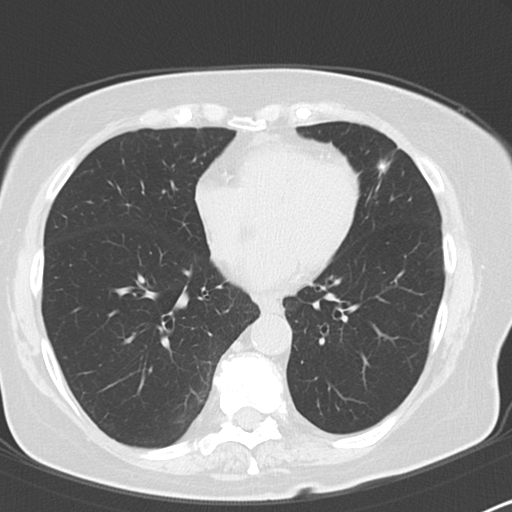
Axial chest CT slice 45 of 101 (counted from the lowest slice); tube voltage 120 kVp, convolution kernel B45f; slices 3.00 mm thick, image width 300 mm.
Pulmonary nodule at left=376, top=156, right=391, bottom=174 (box = the union of the readers' outlines on this slice), outlined by all four readers; median longest diameter on this slice 9.0 mm (readers' outlines 7.1–10.1 mm). Ratings, median across the readers with their spread, for the whole nodule: texture 5/5 (solid), all four readers agreeing; margin 5/5 (circumscribed) at the median of four readers, spread 4/5 to 5/5 (circumscribed); median sphericity 5/5 (round) (readers ranged 3/5 (ovoid) to 5/5 (round)); calcification split among the readers: absent (two), central calcification (two); internal structure soft tissue, all four readers agreeing; subtlety 5/5, all four readers agreeing; malignancy likelihood 2.5/5 at the median of four readers, spread 1–4. Scale key (1–5): texture non-solid→solid, margin indistinct→circumscribed, sphericity linear→round, subtlety extremely subtle→obvious, malignancy likelihood highly unlikely→highly suspicious of cancer. Box edges are in pixels from the top-left corner of the image.